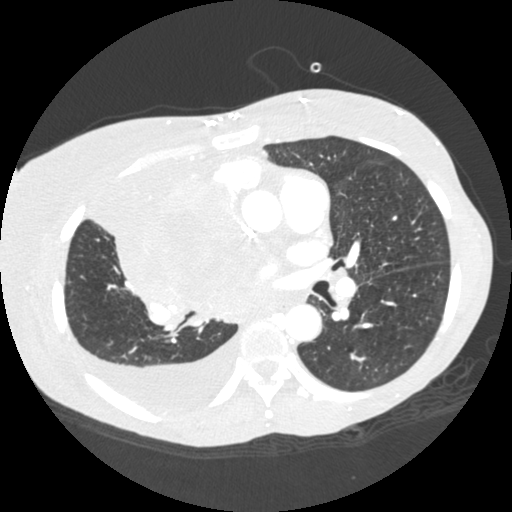
Chest CT, axial plane, 120 kVp, kernel STANDARD. Slice 127/238 from the bottom of the scan; thickness 1.25 mm; image width 320 mm.
Pulmonary nodule outlined by all four readers, one of them on this slice; box left=147, top=356, right=153, bottom=360 (the one reader's outline on this slice); longest diameter on this slice 3.8 mm. The readers' ratings, as ranges where they differ, for the whole nodule: texture 5/5 (solid), all four readers agreeing; margin from 4/5 to 5/5 (circumscribed) across the four readers; sphericity from 3/5 (ovoid) to 5/5 (round) across the four readers; calcification absent, all four readers agreeing; internal structure soft tissue from all four readers; subtlety rated between 3 and 5 out of 5 by the four readers; malignancy likelihood from 2/5 to 3/5 across the four readers. Scale key (1–5): texture non-solid→solid, margin indistinct→circumscribed, sphericity linear→round, subtlety extremely subtle→obvious, malignancy likelihood highly unlikely→highly suspicious of cancer. Box edges are in pixels from the top-left corner of the image.